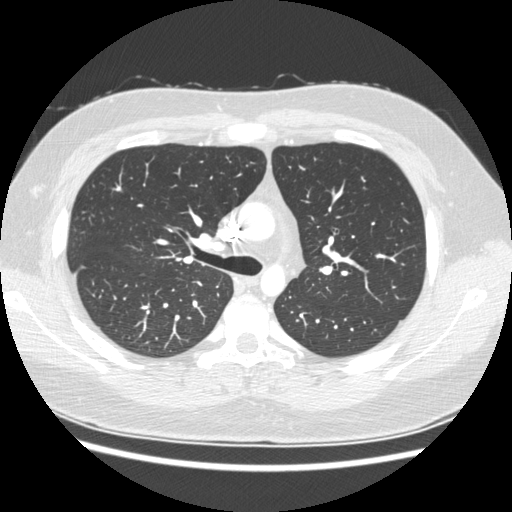
One axial slice (155 of 238, counting up from the lowest) of a chest CT acquired at 120 kVp with the STANDARD kernel; the image is 360 mm wide and the slice is 1.25 mm thick.
None of the four readers outlined a nodule of 3 mm or more on this slice.